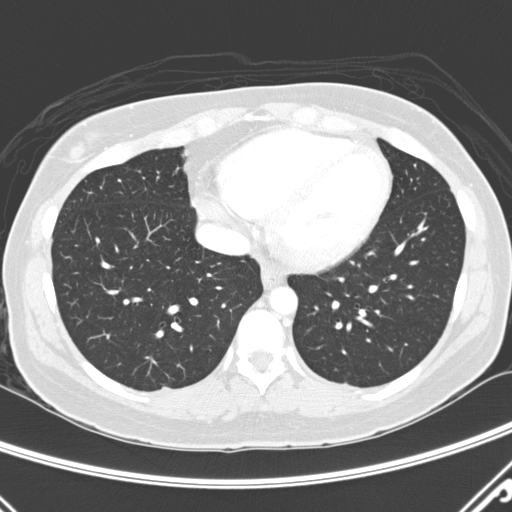
Axial chest CT slice 98 of 290 (counted from the lowest slice); tube voltage 120 kVp, convolution kernel D; slices 2.00 mm thick, image width 332 mm.
Pulmonary nodule, outlined by one of the four readers. Box on this slice left=162, top=386, right=169, bottom=389, that reader's outline on this slice; longest diameter on this slice 4.9 mm. That reader's ratings, for the whole nodule: texture 5/5 (solid); margin 4/5; sphericity 3/5 (ovoid); calcification absent; internal structure soft tissue; subtlety 5/5; malignancy likelihood 3/5. Scale key (1–5): texture non-solid→solid, margin indistinct→circumscribed, sphericity linear→round, subtlety extremely subtle→obvious, malignancy likelihood highly unlikely→highly suspicious of cancer. Box edges are in pixels from the top-left corner of the image.